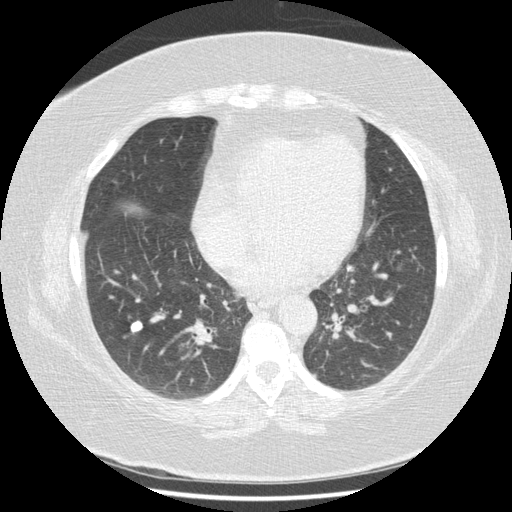
This is axial slice 180 of 417 (slice 1 is the lowest) of a chest CT; the image is 360 mm wide and the slice is 1.25 mm thick. Pulmonary nodule outlined by all four readers; box left=130, top=321, right=143, bottom=333 (the union of the readers' outlines on this slice); median longest diameter on this slice 9.4 mm (readers' outlines 9.2–10.5 mm). Ratings, median across the readers with their spread, for the whole nodule: texture 5/5 (solid), all four readers agreeing; margin 5/5 (circumscribed), all four readers agreeing; sphericity 4/5 at the median of four readers, spread 3/5 (ovoid) to 4/5; calcification: solid calcification (three), absent (one); internal structure soft tissue from all four readers; subtlety 5/5 from all four readers; malignancy likelihood 1/5, all four readers agreeing. Scale key (1–5): texture non-solid→solid, margin indistinct→circumscribed, sphericity linear→round, subtlety extremely subtle→obvious, malignancy likelihood highly unlikely→highly suspicious of cancer. Box edges are in pixels from the top-left corner of the image.
Acquired at 120 kVp and reconstructed with the STANDARD kernel.